One axial slice (218 of 513, counting up from the lowest) of a chest CT acquired at 120 kVp with the STANDARD kernel; the image is 360 mm wide and the slice is 1.25 mm thick.
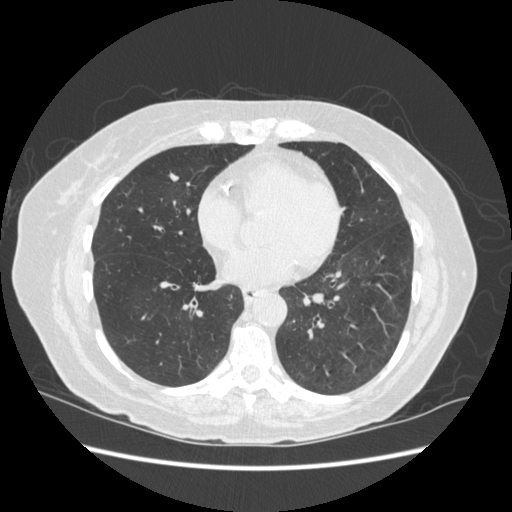
Pulmonary nodule outlined by three of the four readers; box left=168, top=171, right=180, bottom=182 (the union of the readers' outlines on this slice); median longest diameter on this slice 8.9 mm (readers' outlines 7.6–9.0 mm). Median ratings and the readers' spread, for the whole nodule: median texture 5/5 (solid) (readers ranged 4/5 to 5/5 (solid)); margin 4/5 at the median of three readers, spread 3/5 to 5/5 (circumscribed); sphericity 3/5 (ovoid) from all three readers; calcification absent, all three readers agreeing; internal structure soft tissue from all three readers; subtlety 4/5, all three readers agreeing; median malignancy likelihood 3/5 (readers ranged 1–4). Scale key (1–5): texture non-solid→solid, margin indistinct→circumscribed, sphericity linear→round, subtlety extremely subtle→obvious, malignancy likelihood highly unlikely→highly suspicious of cancer. Box edges are in pixels from the top-left corner of the image.